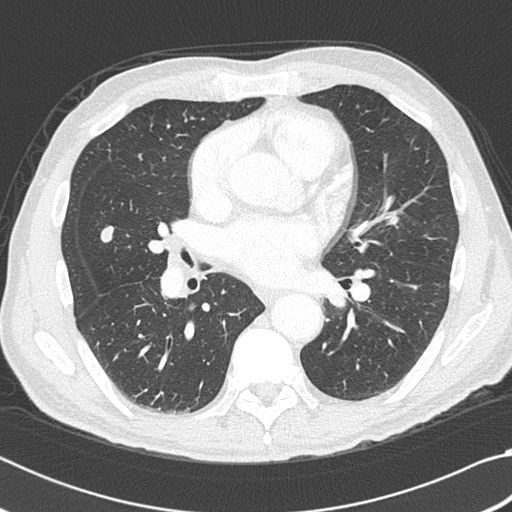
One axial slice (209 of 383, counting up from the lowest) of a chest CT acquired at 120 kVp with the B45f kernel; the image is 340 mm wide and the slice is 1.00 mm thick.
Two pulmonary nodules on this slice, listed from the image's left to its right. (1) Pulmonary nodule outlined by all four readers; box left=100, top=225, right=114, bottom=243 (the union of the readers' outlines on this slice); longest diameter on this slice 12.7 mm on average over the four outlines (12.5–13.1 mm). The readers' prevailing ratings and who disagreed, for the whole nodule: texture 5/5 (solid) from all four readers; most readers (three of four) put margin at 5/5 (circumscribed), others 4/5 (one); sphericity 3/5 (ovoid) by three of four readers; the rest gave 5/5 (round) (one); calcification absent by three of four readers, solid calcification (one); internal structure soft tissue, all four readers agreeing; most readers (three of four) put subtlety at 5/5, others 4/5 (one); malignancy likelihood 3/5 by two of four readers; the rest gave 1/5 (one), 5/5 (one). (2) Pulmonary nodule at left=190, top=115, right=195, bottom=120 (box = the one reader's outline on this slice), outlined by all four readers, one of them on this slice; longest diameter on this slice 3.9 mm. Ratings, by the readers' most common answer with dissent counted, for the whole nodule: texture 5/5 (solid), all four readers agreeing; margin 5/5 (circumscribed), all four readers agreeing; sphericity 5/5 (round) by two of four readers; the rest gave 3/5 (ovoid) (one), 4/5 (one); calcification absent by three of four readers, solid calcification (one); internal structure soft tissue, all four readers agreeing; subtlety split among the readers: 4/5 (two), 5/5 (two); malignancy likelihood split among the readers: 1/5 (one), 2/5 (one), 3/5 (one), 4/5 (one). Scale key (1–5): texture non-solid→solid, margin indistinct→circumscribed, sphericity linear→round, subtlety extremely subtle→obvious, malignancy likelihood highly unlikely→highly suspicious of cancer. Box edges are in pixels from the top-left corner of the image.